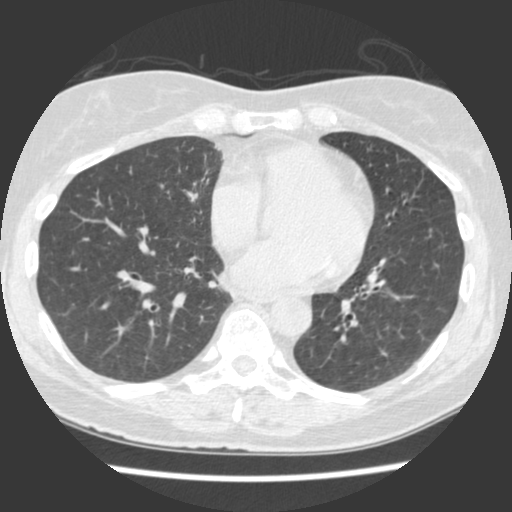
Axial chest CT slice 147 of 429 (counted from the lowest slice); 1.25 mm thick, image width 300 mm. Pulmonary nodule, outlined by all four readers, one of them on this slice. Box on this slice left=428, top=229, right=432, bottom=232, the one reader's outline on this slice; longest diameter on this slice 2.6 mm. The readers' ratings, as ranges where they differ, for the whole nodule: texture 5/5 (solid), all four readers agreeing; margin 5/5 (circumscribed) from all four readers; sphericity from 3/5 (ovoid) to 5/5 (round) across the four readers; calcification solid calcification, all four readers agreeing; internal structure soft tissue from all four readers; subtlety from 4/5 to 5/5 across the four readers; malignancy likelihood 1/5 from all four readers. Scale key (1–5): texture non-solid→solid, margin indistinct→circumscribed, sphericity linear→round, subtlety extremely subtle→obvious, malignancy likelihood highly unlikely→highly suspicious of cancer. Box edges are in pixels from the top-left corner of the image.
Acquired at 120 kVp and reconstructed with the STANDARD kernel.